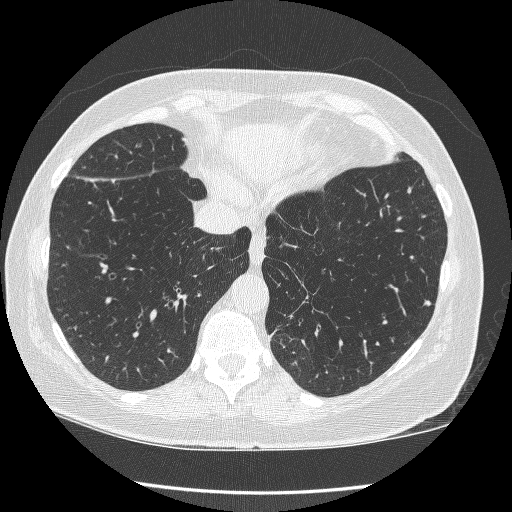
Axial slice 81 of 246 of a chest CT (slice 1 is the lowest), reconstructed with the BONE kernel at 120 kVp; 1.25 mm slice thickness and 316 mm image width.
Pulmonary nodule outlined by all four readers; box left=423, top=300, right=432, bottom=306 (the union of the readers' outlines on this slice); longest diameter on this slice 5.2 mm on average over the four outlines (4.8–5.7 mm). Ratings, by the readers' most common answer with dissent counted, for the whole nodule: texture 5/5 (solid) by three of four readers; the rest gave 4/5 (one); margin split among the readers: 4/5 (two), 5/5 (circumscribed) (two); sphericity 3/5 (ovoid) by two of four readers; the rest gave 4/5 (one), 5/5 (round) (one); calcification absent from all four readers; internal structure soft tissue from all four readers; subtlety split among the readers: 2/5 (two), 4/5 (two); malignancy likelihood split among the readers: 2/5 (two), 3/5 (two). Scale key (1–5): texture non-solid→solid, margin indistinct→circumscribed, sphericity linear→round, subtlety extremely subtle→obvious, malignancy likelihood highly unlikely→highly suspicious of cancer. Box edges are in pixels from the top-left corner of the image.